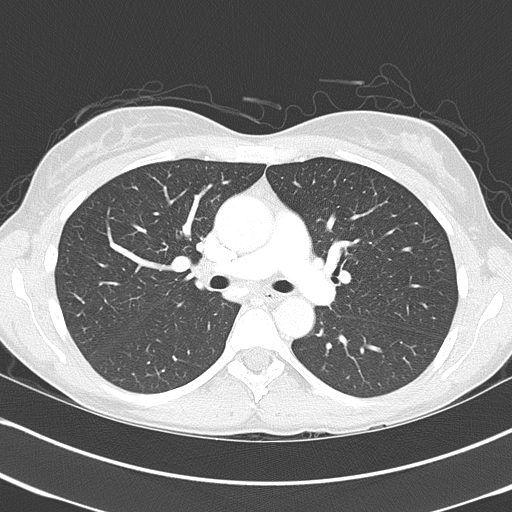
One axial slice (241 of 368, counting up from the lowest) of a chest CT acquired at 120 kVp with the B70f kernel; the image is 319 mm wide and the slice is 2.00 mm thick.
No nodule 3 mm or larger was outlined here by any reader.